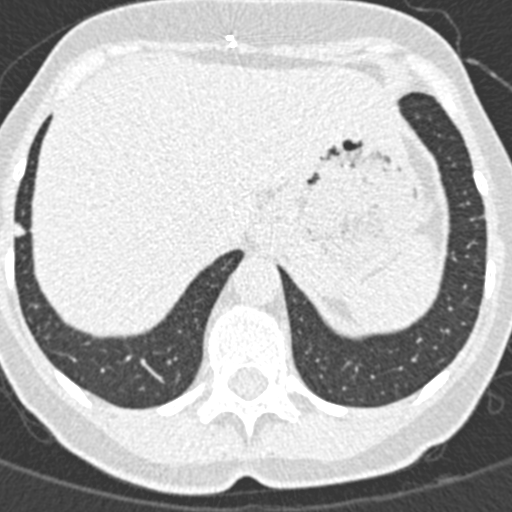
One axial slice (56 of 376, counting up from the lowest) of a chest CT acquired at 120 kVp with the B30f kernel; the image is 236 mm wide and the slice is 0.75 mm thick.
Pulmonary nodule at left=12, top=222, right=26, bottom=238 (box = the union of the readers' outlines on this slice), outlined by all four readers; median longest diameter on this slice 7.2 mm (readers' outlines 7.2–7.6 mm). Median ratings and the readers' spread, for the whole nodule: texture 5/5 (solid) at the median of four readers, spread 4/5 to 5/5 (solid); median margin 4.5/5 (readers ranged 4/5 to 5/5 (circumscribed)); median sphericity 3.5/5 (readers ranged 3/5 (ovoid) to 4/5); calcification absent from all four readers; internal structure soft tissue, all four readers agreeing; median subtlety 5/5 (readers ranged 3–5); median malignancy likelihood 3/5 (readers ranged 2–4). Scale key (1–5): texture non-solid→solid, margin indistinct→circumscribed, sphericity linear→round, subtlety extremely subtle→obvious, malignancy likelihood highly unlikely→highly suspicious of cancer. Box edges are in pixels from the top-left corner of the image.